Axial slice 124 of 147 of a chest CT (slice 1 is the lowest), reconstructed with the STANDARD kernel at 120 kVp; 2.50 mm slice thickness and 400 mm image width.
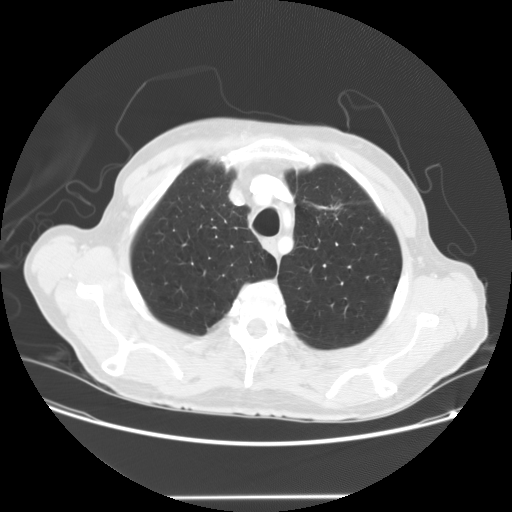
Pulmonary nodule, outlined by all four readers, one of them on this slice. Box on this slice left=323, top=198, right=342, bottom=215, the one reader's outline on this slice; longest diameter on this slice 15.8 mm. Median ratings and the readers' spread, for the whole nodule: texture 4/5 at the median of four readers, spread 3/5 (part-solid) to 5/5 (solid); margin 3.5/5 at the median of four readers, spread 2/5 to 5/5 (circumscribed); sphericity 3/5 (ovoid), all four readers agreeing; calcification absent from all four readers; internal structure soft tissue from all four readers; subtlety 5/5 at the median of four readers, spread 4–5; median malignancy likelihood 4.5/5 (readers ranged 3–5). Scale key (1–5): texture non-solid→solid, margin indistinct→circumscribed, sphericity linear→round, subtlety extremely subtle→obvious, malignancy likelihood highly unlikely→highly suspicious of cancer. Box edges are in pixels from the top-left corner of the image.